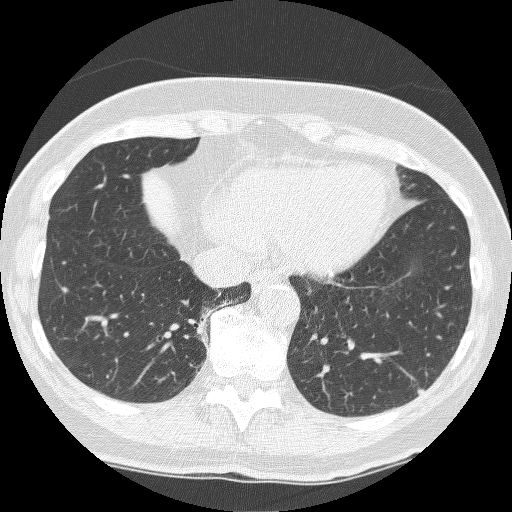
Axial slice 72 of 250 of a chest CT (slice 1 is the lowest), reconstructed with the BONE kernel at 120 kVp; 1.25 mm slice thickness and 300 mm image width.
Pulmonary nodule outlined by three of the four readers; box left=415, top=385, right=426, bottom=395 (the union of the readers' outlines on this slice); longest diameter on this slice 5.0–6.0 mm across the three outlines. The readers' ratings, as ranges where they differ, for the whole nodule: texture from 4/5 to 5/5 (solid) across the three readers; margin from 4/5 to 5/5 (circumscribed) across the three readers; sphericity from 3/5 (ovoid) to 4/5 across the three readers; calcification absent from all three readers; internal structure soft tissue from all three readers; subtlety 4–5/5 (the readers disagree); malignancy likelihood rated between 3 and 4 out of 5 by the three readers. Scale key (1–5): texture non-solid→solid, margin indistinct→circumscribed, sphericity linear→round, subtlety extremely subtle→obvious, malignancy likelihood highly unlikely→highly suspicious of cancer. Box edges are in pixels from the top-left corner of the image.